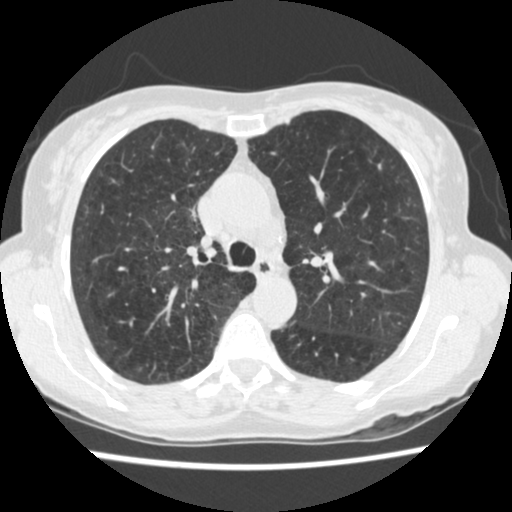
Chest CT, axial plane, 120 kVp, kernel STANDARD. Slice 371/541 from the bottom of the scan; thickness 1.25 mm; image width 300 mm.
Pulmonary nodule outlined by all four readers; box left=376, top=161, right=382, bottom=173 (the union of the readers' outlines on this slice); the four outlines give a longest diameter on this slice between 3.4 and 7.4 mm. Ratings across the readers, for the whole nodule: texture from 4/5 to 5/5 (solid) across the four readers; margin from 4/5 to 5/5 (circumscribed) across the four readers; sphericity from 2/5 to 5/5 (round) across the four readers; calcification: absent (three), central calcification (one); internal structure soft tissue from all four readers; subtlety rated between 3 and 5 out of 5 by the four readers; malignancy likelihood from 1/5 to 4/5 across the four readers. Scale key (1–5): texture non-solid→solid, margin indistinct→circumscribed, sphericity linear→round, subtlety extremely subtle→obvious, malignancy likelihood highly unlikely→highly suspicious of cancer. Box edges are in pixels from the top-left corner of the image.